Axial chest CT slice 119 of 219 (counted from the lowest slice); tube voltage 120 kVp, convolution kernel B30f; slices 2.00 mm thick, image width 360 mm.
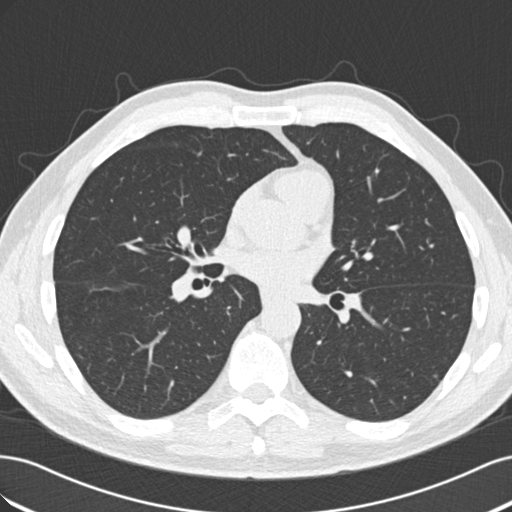
Pulmonary nodule outlined by one of the four readers; box left=431, top=374, right=438, bottom=379 (that reader's outline on this slice); longest diameter on this slice 5.1 mm. That reader's ratings, for the whole nodule: texture 5/5 (solid); margin 5/5 (circumscribed); sphericity 4/5; calcification absent; internal structure soft tissue; subtlety 3/5; malignancy likelihood 2/5. Scale key (1–5): texture non-solid→solid, margin indistinct→circumscribed, sphericity linear→round, subtlety extremely subtle→obvious, malignancy likelihood highly unlikely→highly suspicious of cancer. Box edges are in pixels from the top-left corner of the image.